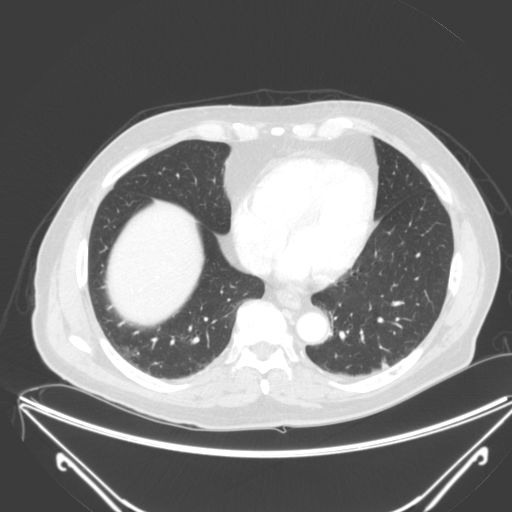
Axial chest CT slice 74 of 250 (counted from the lowest slice); tube voltage 120 kVp, convolution kernel B; slices 2.00 mm thick, image width 427 mm.
Pulmonary nodule at left=381, top=357, right=389, bottom=370 (box = the union of the readers' outlines on this slice), outlined by all four readers; median longest diameter on this slice 9.7 mm (readers' outlines 9.0–11.3 mm). Median ratings and the readers' spread, for the whole nodule: median texture 4.5/5 (readers ranged 4/5 to 5/5 (solid)); median margin 3/5 (readers ranged 2/5 to 4/5); median sphericity 3/5 (ovoid) (readers ranged 3/5 (ovoid) to 5/5 (round)); calcification absent from all four readers; internal structure soft tissue from all four readers; subtlety 5/5, all four readers agreeing; malignancy likelihood 3.5/5 at the median of four readers, spread 3–5. Scale key (1–5): texture non-solid→solid, margin indistinct→circumscribed, sphericity linear→round, subtlety extremely subtle→obvious, malignancy likelihood highly unlikely→highly suspicious of cancer. Box edges are in pixels from the top-left corner of the image.